One axial slice (338 of 481, counting up from the lowest) of a chest CT acquired at 120 kVp with the STANDARD kernel; the image is 360 mm wide and the slice is 1.25 mm thick.
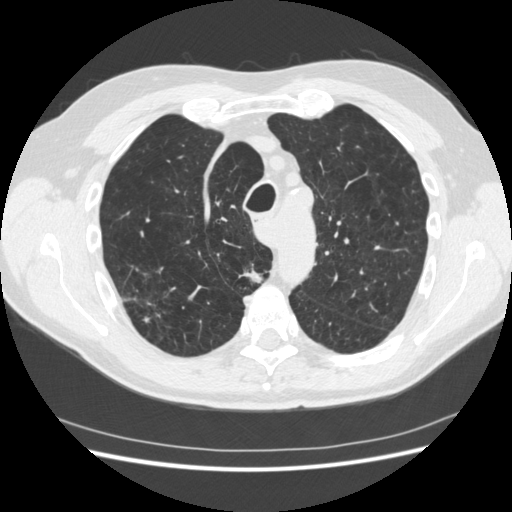
Pulmonary nodule outlined by three of the four readers; box left=240, top=268, right=265, bottom=285 (the union of the readers' outlines on this slice); median longest diameter on this slice 15.2 mm (readers' outlines 13.3–17.9 mm). Median ratings and the readers' spread, for the whole nodule: texture 5/5 (solid) from all three readers; median margin 4/5 (readers ranged 1/5 (indistinct) to 4/5); median sphericity 3/5 (ovoid) (readers ranged 2/5 to 3/5 (ovoid)); calcification absent from all three readers; internal structure soft tissue from all three readers; subtlety 5/5 at the median of three readers, spread 4–5; malignancy likelihood 5/5 at the median of three readers, spread 3–5. Scale key (1–5): texture non-solid→solid, margin indistinct→circumscribed, sphericity linear→round, subtlety extremely subtle→obvious, malignancy likelihood highly unlikely→highly suspicious of cancer. Box edges are in pixels from the top-left corner of the image.